Chest CT, axial plane, 120 kVp, kernel B. Slice 86/250 from the bottom of the scan; thickness 2.00 mm; image width 427 mm.
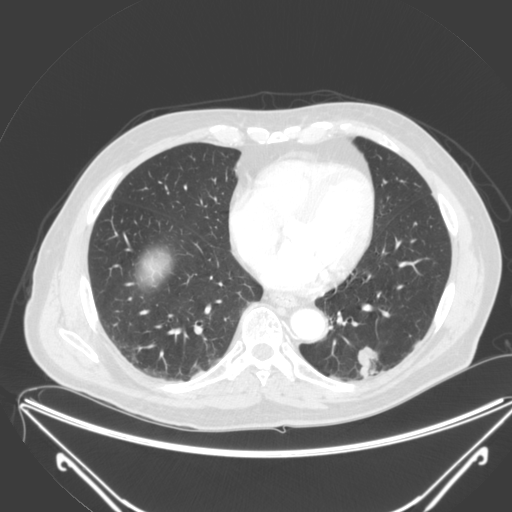
Pulmonary nodule at left=357, top=346, right=380, bottom=378 (box = the union of the readers' outlines on this slice), outlined by all four readers; longest diameter on this slice 25.8 mm on average over the four outlines (25.1–26.9 mm). Ratings, by the readers' most common answer with dissent counted, for the whole nodule: texture split among the readers: 4/5 (two), 5/5 (solid) (two); margin 3/5 by two of four readers; the rest gave 2/5 (one), 4/5 (one); most readers (three of four) put sphericity at 3/5 (ovoid), others 5/5 (round) (one); calcification absent, all four readers agreeing; internal structure soft tissue, all four readers agreeing; subtlety 5/5, all four readers agreeing; malignancy likelihood 3/5 by two of four readers; the rest gave 4/5 (one), 5/5 (one). Scale key (1–5): texture non-solid→solid, margin indistinct→circumscribed, sphericity linear→round, subtlety extremely subtle→obvious, malignancy likelihood highly unlikely→highly suspicious of cancer. Box edges are in pixels from the top-left corner of the image.